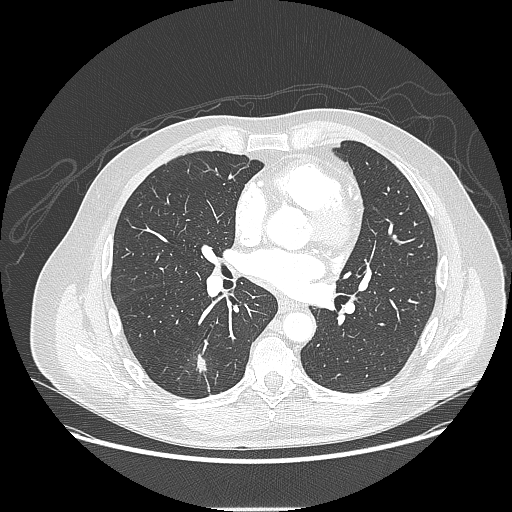
Axial chest CT slice 95 of 214 (counted from the lowest slice); tube voltage 120 kVp, convolution kernel LUNG; slices 1.25 mm thick, image width 420 mm.
Pulmonary nodule, outlined by all four readers, three of them on this slice. Box on this slice left=196, top=355, right=207, bottom=372, the union of the readers' outlines on this slice; the three outlines give a longest diameter on this slice between 14.0 and 14.3 mm. Ratings across the readers, for the whole nodule: texture from 4/5 to 5/5 (solid) across the four readers; margin from 1/5 (indistinct) to 4/5 across the four readers; sphericity from 2/5 to 3/5 (ovoid) across the four readers; calcification absent from all four readers; internal structure soft tissue, all four readers agreeing; subtlety rated between 4 and 5 out of 5 by the four readers; malignancy likelihood 3–4/5 (the readers disagree). Scale key (1–5): texture non-solid→solid, margin indistinct→circumscribed, sphericity linear→round, subtlety extremely subtle→obvious, malignancy likelihood highly unlikely→highly suspicious of cancer. Box edges are in pixels from the top-left corner of the image.